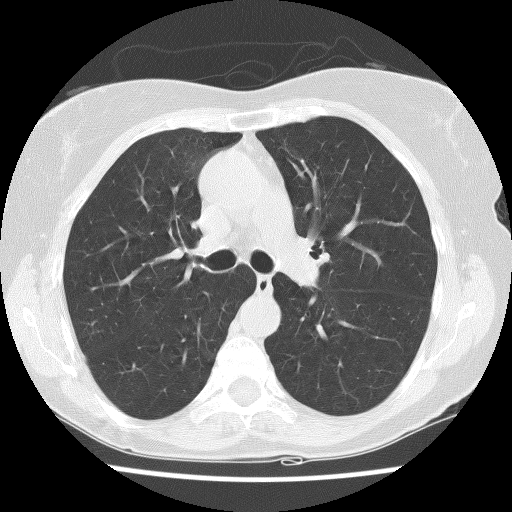
Axial chest CT slice 80 of 120 (counted from the lowest slice); 2.50 mm thick, image width 295 mm. No nodule of 3 mm or larger was outlined by any of the four readers on this slice.
Scan settings: 140 kVp, BONE reconstruction kernel.